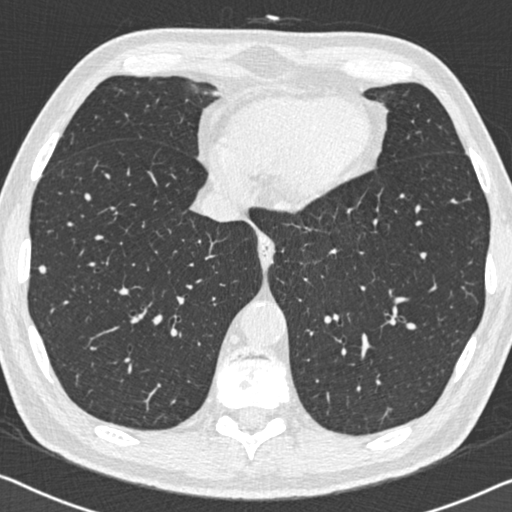
This is axial slice 208 of 558 (slice 1 is the lowest) of a chest CT; the image is 332 mm wide and the slice is 0.75 mm thick. Pulmonary nodule outlined by all four readers; box left=38, top=265, right=46, bottom=274 (the union of the readers' outlines on this slice); median longest diameter on this slice 6.0 mm (readers' outlines 4.7–6.4 mm). Ratings, median across the readers with their spread, for the whole nodule: texture 5/5 (solid) from all four readers; margin 4.5/5 at the median of four readers, spread 4/5 to 5/5 (circumscribed); sphericity 5/5 (round) from all four readers; calcification absent, all four readers agreeing; internal structure soft tissue from all four readers; subtlety 4/5 at the median of four readers, spread 3–5; median malignancy likelihood 2.5/5 (readers ranged 2–4). Scale key (1–5): texture non-solid→solid, margin indistinct→circumscribed, sphericity linear→round, subtlety extremely subtle→obvious, malignancy likelihood highly unlikely→highly suspicious of cancer. Box edges are in pixels from the top-left corner of the image.
Tube voltage 120 kVp; convolution kernel B30f.